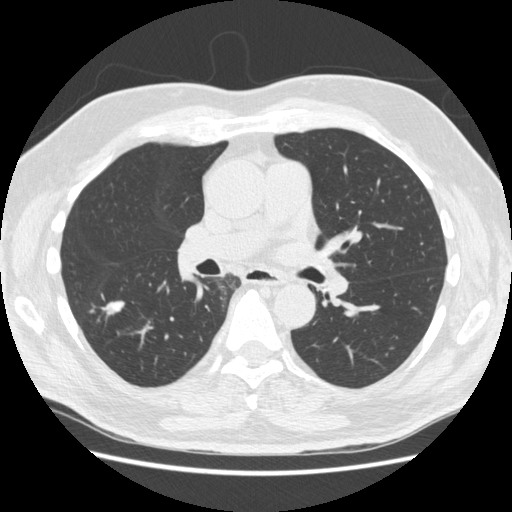
One axial slice (287 of 557, counting up from the lowest) of a chest CT acquired at 120 kVp with the STANDARD kernel; the image is 360 mm wide and the slice is 1.25 mm thick.
Pulmonary nodule, outlined by all four readers. Box on this slice left=99, top=300, right=126, bottom=318, the union of the readers' outlines on this slice; longest diameter on this slice 14.1–18.5 mm across the four outlines. Ratings across the readers, for the whole nodule: texture from 4/5 to 5/5 (solid) across the four readers; margin from 3/5 to 5/5 (circumscribed) across the four readers; sphericity from 2/5 to 3/5 (ovoid) across the four readers; calcification absent from all four readers; internal structure soft tissue, all four readers agreeing; subtlety 4–5/5 (the readers disagree); malignancy likelihood 2–5/5 (the readers disagree). Scale key (1–5): texture non-solid→solid, margin indistinct→circumscribed, sphericity linear→round, subtlety extremely subtle→obvious, malignancy likelihood highly unlikely→highly suspicious of cancer. Box edges are in pixels from the top-left corner of the image.